Axial slice 197 of 519 of a chest CT (slice 1 is the lowest), reconstructed with the STANDARD kernel at 120 kVp; 1.25 mm slice thickness and 330 mm image width.
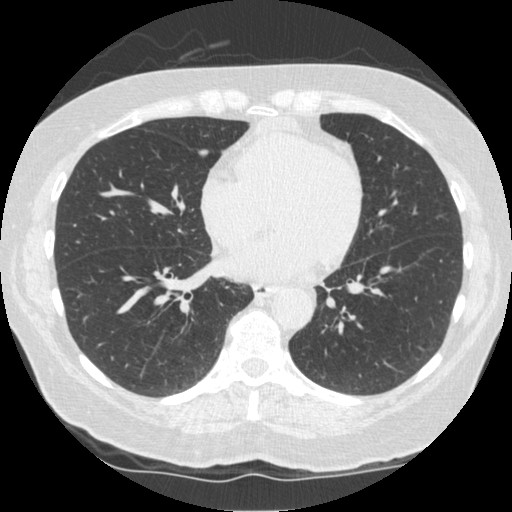
Pulmonary nodule at left=196, top=148, right=210, bottom=157 (box = the union of the readers' outlines on this slice), outlined by all four readers; median longest diameter on this slice 7.8 mm (readers' outlines 6.7–9.0 mm). Ratings, median across the readers with their spread, for the whole nodule: texture 5/5 (solid) from all four readers; median margin 5/5 (circumscribed) (readers ranged 4/5 to 5/5 (circumscribed)); sphericity 3/5 (ovoid), all four readers agreeing; calcification absent, all four readers agreeing; internal structure soft tissue, all four readers agreeing; subtlety 5/5 at the median of four readers, spread 4–5; malignancy likelihood 3/5 at the median of four readers, spread 2–4. Scale key (1–5): texture non-solid→solid, margin indistinct→circumscribed, sphericity linear→round, subtlety extremely subtle→obvious, malignancy likelihood highly unlikely→highly suspicious of cancer. Box edges are in pixels from the top-left corner of the image.